Axial chest CT slice 160 of 232 (counted from the lowest slice); tube voltage 120 kVp, convolution kernel STANDARD; slices 1.25 mm thick, image width 400 mm.
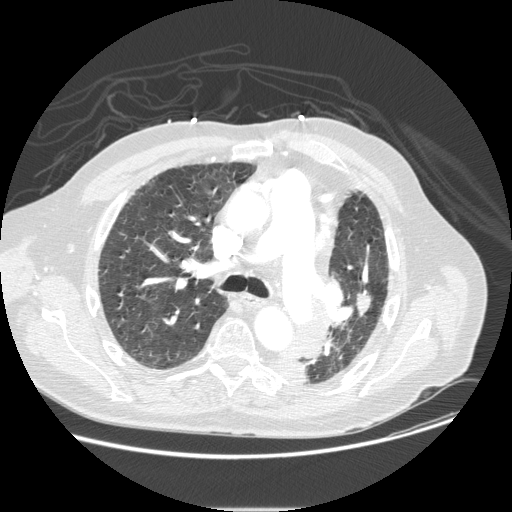
Pulmonary nodule outlined by all four readers; box left=355, top=289, right=373, bottom=317 (the union of the readers' outlines on this slice); median longest diameter on this slice 20.0 mm (readers' outlines 17.3–22.4 mm). Median ratings and the readers' spread, for the whole nodule: texture 5/5 (solid) from all four readers; median margin 4.5/5 (readers ranged 4/5 to 5/5 (circumscribed)); sphericity 3/5 (ovoid) from all four readers; calcification absent, all four readers agreeing; internal structure soft tissue, all four readers agreeing; median subtlety 4.5/5 (readers ranged 4–5); median malignancy likelihood 3.5/5 (readers ranged 2–5). Scale key (1–5): texture non-solid→solid, margin indistinct→circumscribed, sphericity linear→round, subtlety extremely subtle→obvious, malignancy likelihood highly unlikely→highly suspicious of cancer. Box edges are in pixels from the top-left corner of the image.